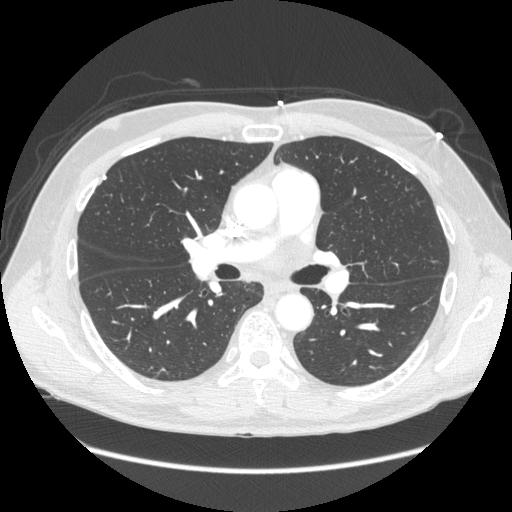
Axial chest CT slice 139 of 261 (counted from the lowest slice); tube voltage 120 kVp, convolution kernel STANDARD; slices 1.25 mm thick, image width 400 mm.
Pulmonary nodule at left=103, top=175, right=107, bottom=180 (box = that reader's outline on this slice), outlined by one of the four readers; longest diameter on this slice 4.6 mm. That reader's ratings, for the whole nodule: texture 5/5 (solid); margin 5/5 (circumscribed); sphericity 2/5; calcification solid calcification; internal structure soft tissue; subtlety 3/5; malignancy likelihood 1/5. Scale key (1–5): texture non-solid→solid, margin indistinct→circumscribed, sphericity linear→round, subtlety extremely subtle→obvious, malignancy likelihood highly unlikely→highly suspicious of cancer. Box edges are in pixels from the top-left corner of the image.